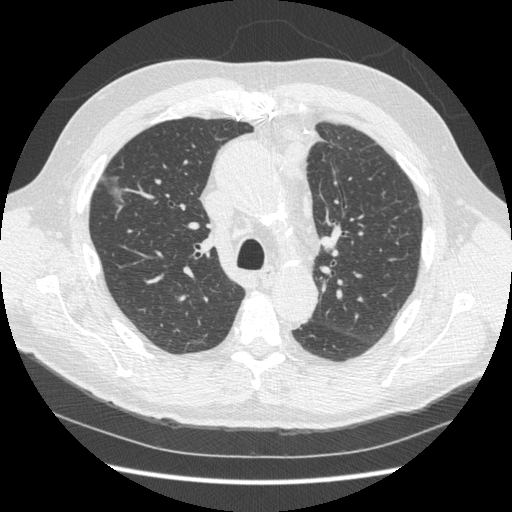
Axial chest CT slice 233 of 369 (counted from the lowest slice); tube voltage 120 kVp, convolution kernel STANDARD; slices 1.25 mm thick, image width 360 mm.
Pulmonary nodule outlined by one of the four readers; box left=100, top=174, right=124, bottom=203 (that reader's outline on this slice); longest diameter on this slice 24.0 mm. Ratings by that reader, for the whole nodule: texture 1/5 (non-solid); margin 1/5 (indistinct); sphericity 3/5 (ovoid); calcification absent; internal structure soft tissue; subtlety 3/5; malignancy likelihood 3/5. Scale key (1–5): texture non-solid→solid, margin indistinct→circumscribed, sphericity linear→round, subtlety extremely subtle→obvious, malignancy likelihood highly unlikely→highly suspicious of cancer. Box edges are in pixels from the top-left corner of the image.